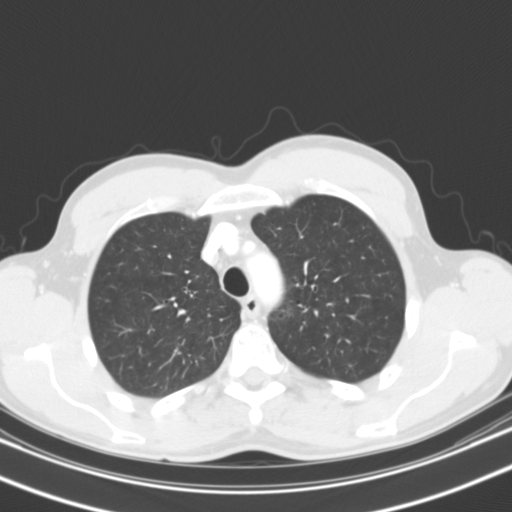
This is axial slice 88 of 119 (slice 1 is the lowest) of a chest CT; the image is 333 mm wide and the slice is 3.00 mm thick. No nodule of 3 mm or larger was outlined by any of the four readers on this slice.
Acquired at 130 kVp and reconstructed with the B31s kernel.